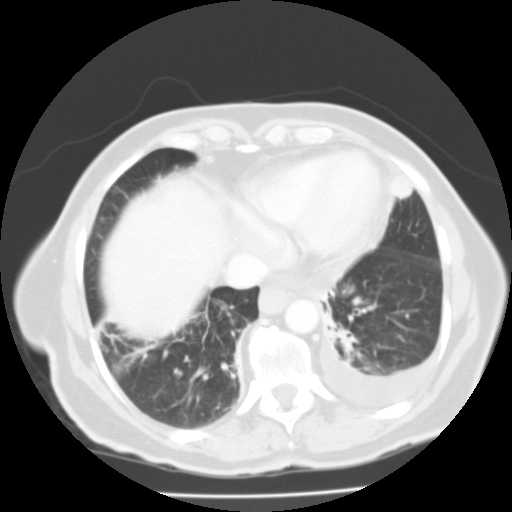
This is axial slice 51 of 119 (slice 1 is the lowest) of a chest CT; the image is 328 mm wide and the slice is 3.00 mm thick. Pulmonary nodule, outlined by one of the four readers. Box on this slice left=391, top=173, right=414, bottom=201, that reader's outline on this slice; longest diameter on this slice 18.3 mm. Ratings by that reader, for the whole nodule: texture 5/5 (solid); margin 4/5; sphericity 4/5; calcification absent; internal structure soft tissue; subtlety 4/5; malignancy likelihood 4/5. Scale key (1–5): texture non-solid→solid, margin indistinct→circumscribed, sphericity linear→round, subtlety extremely subtle→obvious, malignancy likelihood highly unlikely→highly suspicious of cancer. Box edges are in pixels from the top-left corner of the image.
Tube voltage 135 kVp; convolution kernel FC01.